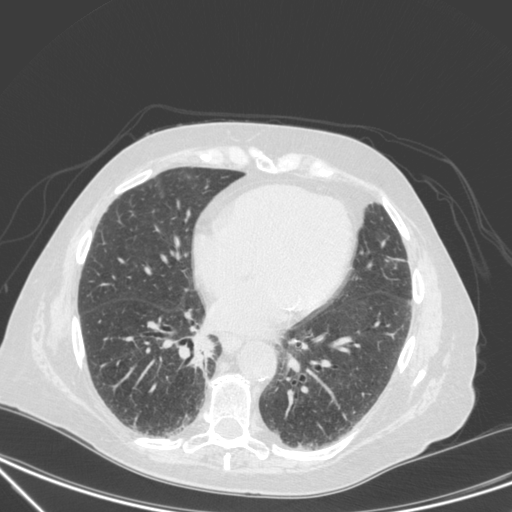
Axial chest CT slice 131 of 350 (counted from the lowest slice); tube voltage 120 kVp, convolution kernel C; slices 1.50 mm thick, image width 371 mm.
Pulmonary nodule at left=190, top=339, right=212, bottom=364 (box = that reader's outline on this slice), outlined by one of the four readers; longest diameter on this slice 21.6 mm. That reader's ratings, for the whole nodule: texture 5/5 (solid); margin 3/5; sphericity 3/5 (ovoid); calcification absent; internal structure soft tissue; subtlety 5/5; malignancy likelihood 4/5. Scale key (1–5): texture non-solid→solid, margin indistinct→circumscribed, sphericity linear→round, subtlety extremely subtle→obvious, malignancy likelihood highly unlikely→highly suspicious of cancer. Box edges are in pixels from the top-left corner of the image.